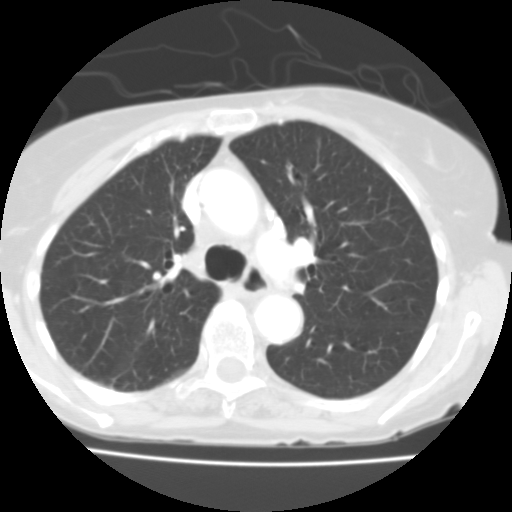
This is axial slice 72 of 108 (slice 1 is the lowest) of a chest CT; the image is 289 mm wide and the slice is 3.00 mm thick. No nodule 3 mm or larger was outlined here by any reader.
Acquired at 135 kVp and reconstructed with the FC01 kernel.